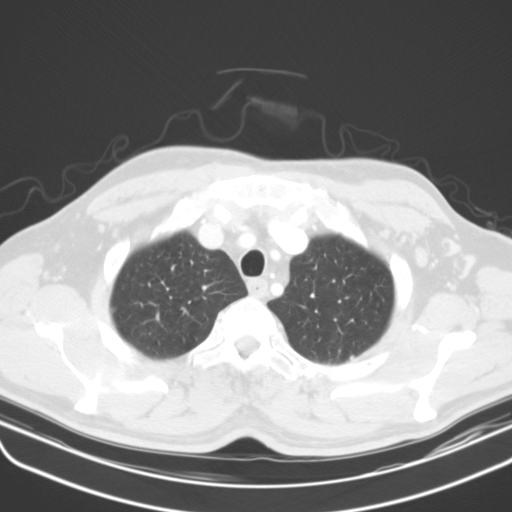
Slice 117/134 of a chest CT, counting up from the lowest; image width 366 mm, slice thickness 3.00 mm. Pulmonary nodule outlined by one of the four readers; box left=349, top=355, right=353, bottom=360 (that reader's outline on this slice); longest diameter on this slice 4.6 mm. That reader's ratings, for the whole nodule: texture 4/5; margin 4/5; sphericity 3/5 (ovoid); calcification absent; internal structure soft tissue; subtlety 4/5; malignancy likelihood 3/5. Scale key (1–5): texture non-solid→solid, margin indistinct→circumscribed, sphericity linear→round, subtlety extremely subtle→obvious, malignancy likelihood highly unlikely→highly suspicious of cancer. Box edges are in pixels from the top-left corner of the image.
Acquired at 130 kVp and reconstructed with the B31s kernel.